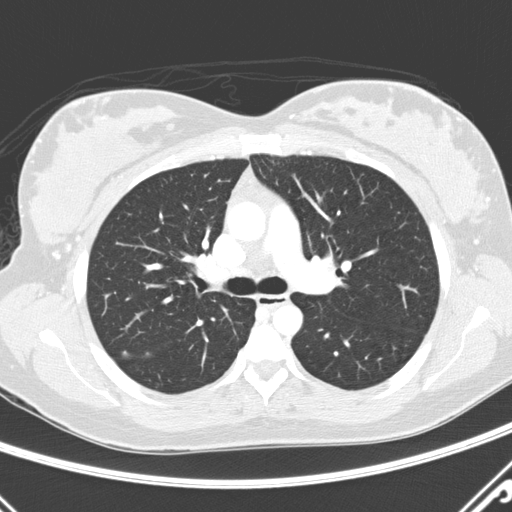
Chest CT, axial plane, 120 kVp, kernel D. Slice 190/290 from the bottom of the scan; thickness 2.00 mm; image width 332 mm.
Pulmonary nodule, outlined by one of the four readers. Box on this slice left=122, top=351, right=130, bottom=358, that reader's outline on this slice; longest diameter on this slice 6.0 mm. Ratings by that reader, for the whole nodule: texture 4/5; margin 1/5 (indistinct); sphericity 3/5 (ovoid); calcification absent; internal structure soft tissue; subtlety 5/5; malignancy likelihood 3/5. Scale key (1–5): texture non-solid→solid, margin indistinct→circumscribed, sphericity linear→round, subtlety extremely subtle→obvious, malignancy likelihood highly unlikely→highly suspicious of cancer. Box edges are in pixels from the top-left corner of the image.